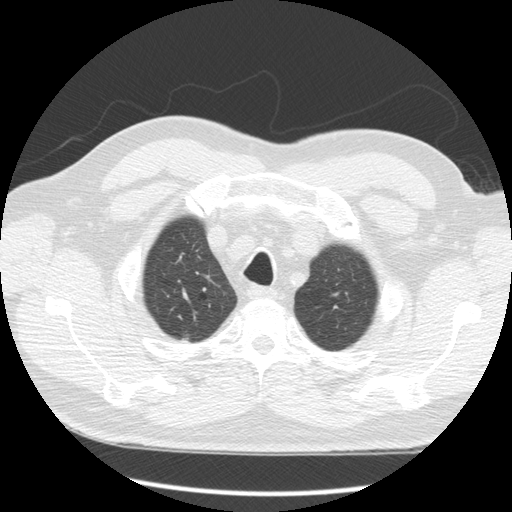
This is axial slice 147 of 163 (slice 1 is the lowest) of a chest CT; the image is 360 mm wide and the slice is 2.50 mm thick. Pulmonary nodule outlined by all four readers, one of them on this slice; box left=182, top=338, right=188, bottom=342 (the one reader's outline on this slice); longest diameter on this slice 4.7 mm. Ratings, by the readers' most common answer with dissent counted, for the whole nodule: most readers (three of four) put texture at 5/5 (solid), others 4/5 (one); margin 3/5 by two of four readers; the rest gave 2/5 (one), 4/5 (one); sphericity split among the readers: 3/5 (ovoid) (two), 4/5 (two); calcification absent, all four readers agreeing; internal structure soft tissue, all four readers agreeing; subtlety 5/5 by three of four readers; the rest gave 4/5 (one); malignancy likelihood 4/5 by three of four readers; the rest gave 3/5 (one). Scale key (1–5): texture non-solid→solid, margin indistinct→circumscribed, sphericity linear→round, subtlety extremely subtle→obvious, malignancy likelihood highly unlikely→highly suspicious of cancer. Box edges are in pixels from the top-left corner of the image.
Tube voltage 120 kVp; convolution kernel STANDARD.